Axial slice 238 of 497 of a chest CT (slice 1 is the lowest), reconstructed with the STANDARD kernel at 120 kVp; 1.25 mm slice thickness and 360 mm image width.
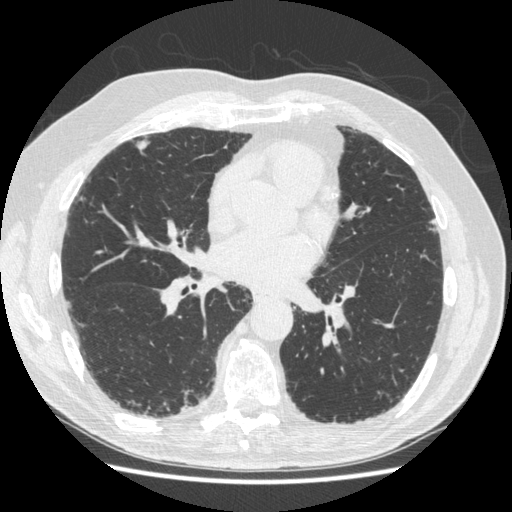
Pulmonary nodule at left=135, top=138, right=151, bottom=155 (box = the union of the readers' outlines on this slice), outlined by all four readers; the four outlines give a longest diameter on this slice between 9.0 and 12.7 mm. The readers' ratings, as ranges where they differ, for the whole nodule: texture from 1/5 (non-solid) to 5/5 (solid) across the four readers; margin from 2/5 to 4/5 across the four readers; sphericity from 3/5 (ovoid) to 5/5 (round) across the four readers; calcification absent, all four readers agreeing; internal structure soft tissue from all four readers; subtlety from 1/5 to 5/5 across the four readers; malignancy likelihood 2–4/5 (the readers disagree). Scale key (1–5): texture non-solid→solid, margin indistinct→circumscribed, sphericity linear→round, subtlety extremely subtle→obvious, malignancy likelihood highly unlikely→highly suspicious of cancer. Box edges are in pixels from the top-left corner of the image.